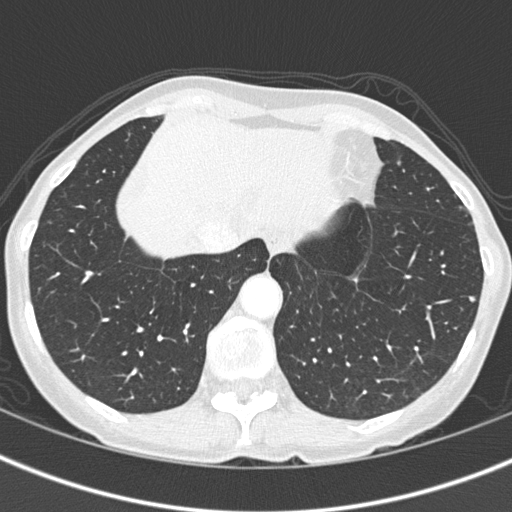
One axial slice (131 of 375, counting up from the lowest) of a chest CT acquired at 120 kVp with the B45f kernel; the image is 300 mm wide and the slice is 1.00 mm thick.
Pulmonary nodule, outlined by one of the four readers. Box on this slice left=469, top=296, right=475, bottom=302, that reader's outline on this slice; longest diameter on this slice 4.6 mm. Ratings by that reader, for the whole nodule: texture 5/5 (solid); margin 4/5; sphericity 4/5; calcification absent; internal structure soft tissue; subtlety 3/5; malignancy likelihood 4/5. Scale key (1–5): texture non-solid→solid, margin indistinct→circumscribed, sphericity linear→round, subtlety extremely subtle→obvious, malignancy likelihood highly unlikely→highly suspicious of cancer. Box edges are in pixels from the top-left corner of the image.